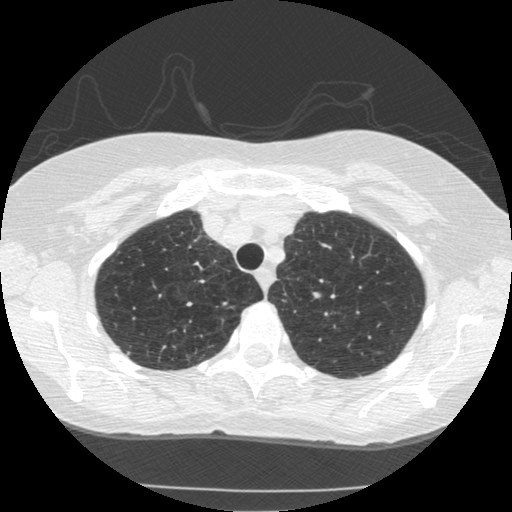
Slice 411/519 of a chest CT, counting up from the lowest; image width 330 mm, slice thickness 1.25 mm. Pulmonary nodule, outlined by one of the four readers. Box on this slice left=126, top=351, right=130, bottom=355, that reader's outline on this slice; longest diameter on this slice 3.2 mm. Ratings by that reader, for the whole nodule: texture 5/5 (solid); margin 5/5 (circumscribed); sphericity 4/5; calcification absent; internal structure soft tissue; subtlety 5/5; malignancy likelihood 3/5. Scale key (1–5): texture non-solid→solid, margin indistinct→circumscribed, sphericity linear→round, subtlety extremely subtle→obvious, malignancy likelihood highly unlikely→highly suspicious of cancer. Box edges are in pixels from the top-left corner of the image.
Acquired at 120 kVp and reconstructed with the STANDARD kernel.